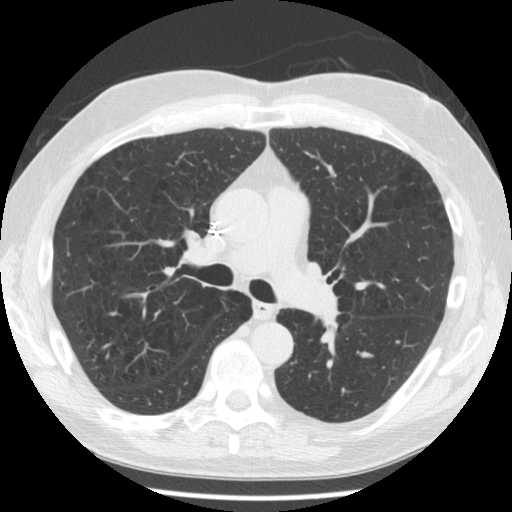
Chest CT, axial plane, 120 kVp, kernel STANDARD. Slice 114/179 from the bottom of the scan; thickness 2.50 mm; image width 350 mm.
This slice carries no reader outline of a nodule 3 mm or larger.